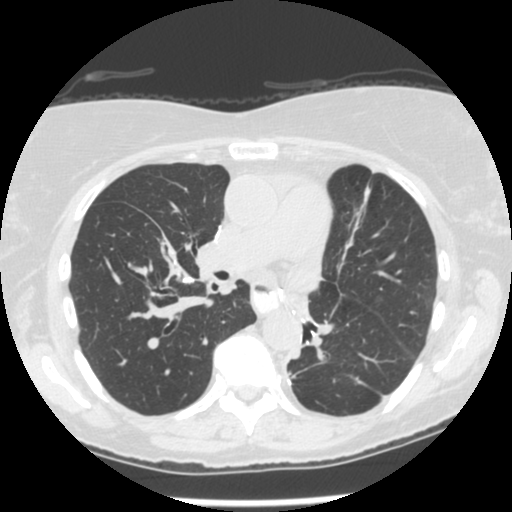
Axial chest CT slice 130 of 241 (counted from the lowest slice); tube voltage 120 kVp, convolution kernel STANDARD; slices 1.25 mm thick, image width 312 mm.
The readers outlined no nodule of 3 mm or more on this slice.